Chest CT, axial plane, 120 kVp, kernel STANDARD. Slice 56/458 from the bottom of the scan; thickness 1.25 mm; image width 320 mm.
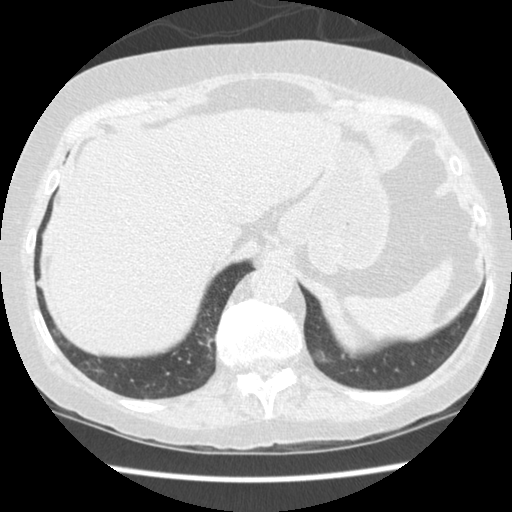
Pulmonary nodule at left=36, top=281, right=41, bottom=287 (box = that reader's outline on this slice), outlined by one of the four readers; longest diameter on this slice 4.2 mm. That reader's ratings, for the whole nodule: texture 5/5 (solid); margin 4/5; sphericity 3/5 (ovoid); calcification absent; internal structure soft tissue; subtlety 3/5; malignancy likelihood 1/5. Scale key (1–5): texture non-solid→solid, margin indistinct→circumscribed, sphericity linear→round, subtlety extremely subtle→obvious, malignancy likelihood highly unlikely→highly suspicious of cancer. Box edges are in pixels from the top-left corner of the image.